Chest CT, axial plane, 135 kVp, kernel FC01. Slice 47/118 from the bottom of the scan; thickness 3.00 mm; image width 340 mm.
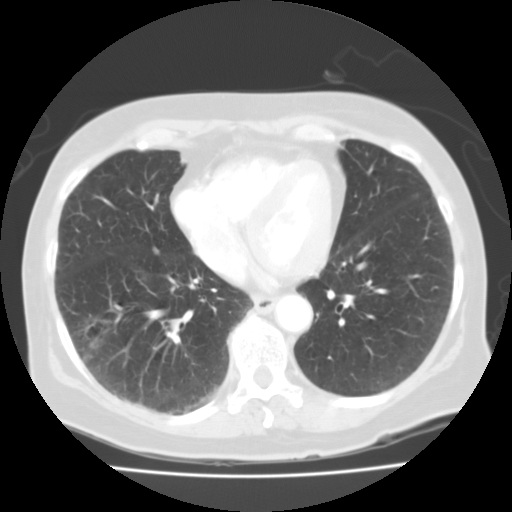
Pulmonary nodule outlined by all four readers; box left=77, top=316, right=114, bottom=363 (the union of the readers' outlines on this slice); median longest diameter on this slice 26.8 mm (readers' outlines 23.3–34.7 mm). Ratings, median across the readers with their spread, for the whole nodule: texture 1.5/5 at the median of four readers, spread 1/5 (non-solid) to 3/5 (part-solid); margin 2/5 at the median of four readers, spread 1/5 (indistinct) to 3/5; sphericity 4/5 at the median of four readers, spread 4/5 to 5/5 (round); calcification absent from all four readers; internal structure soft tissue, all four readers agreeing; subtlety 5/5, all four readers agreeing; malignancy likelihood 3.5/5 at the median of four readers, spread 2–5. Scale key (1–5): texture non-solid→solid, margin indistinct→circumscribed, sphericity linear→round, subtlety extremely subtle→obvious, malignancy likelihood highly unlikely→highly suspicious of cancer. Box edges are in pixels from the top-left corner of the image.